Axial chest CT slice 388 of 506 (counted from the lowest slice); tube voltage 120 kVp, convolution kernel B30f; slices 0.75 mm thick, image width 358 mm.
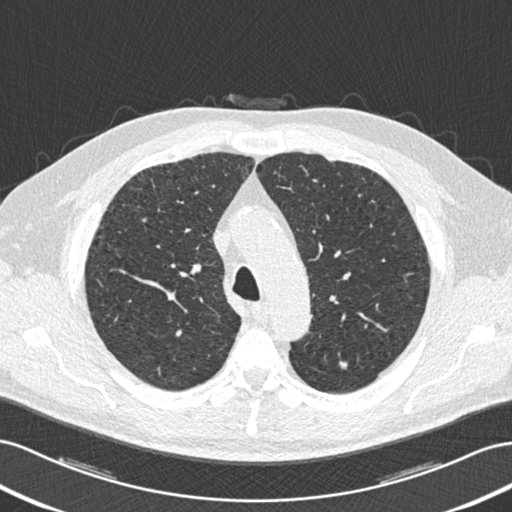
Two pulmonary nodules are outlined on this slice; from the image's left to its right: (1) Pulmonary nodule, outlined by one of the four readers. Box on this slice left=192, top=263, right=201, bottom=271, that reader's outline on this slice; longest diameter on this slice 8.4 mm. Ratings by that reader, for the whole nodule: texture 5/5 (solid); margin 4/5; sphericity 2/5; calcification absent; internal structure soft tissue; subtlety 2/5; malignancy likelihood 3/5. (2) Pulmonary nodule outlined by two of the four readers; box left=339, top=361, right=348, bottom=370 (the union of the readers' outlines on this slice); median longest diameter on this slice 6.7 mm (readers' outlines 5.9–7.6 mm). Median ratings and the readers' spread, for the whole nodule: texture 5/5 (solid) from both readers; median margin 4.5/5 (readers ranged 4/5 to 5/5 (circumscribed)); median sphericity 3.5/5 (readers ranged 3/5 (ovoid) to 4/5); calcification absent, both readers agreeing; internal structure soft tissue from both readers; median subtlety 4/5 (readers ranged 3–5); malignancy likelihood 3/5, both readers agreeing. Scale key (1–5): texture non-solid→solid, margin indistinct→circumscribed, sphericity linear→round, subtlety extremely subtle→obvious, malignancy likelihood highly unlikely→highly suspicious of cancer. Box edges are in pixels from the top-left corner of the image.